One axial slice (117 of 567, counting up from the lowest) of a chest CT acquired at 120 kVp with the STANDARD kernel; the image is 380 mm wide and the slice is 1.25 mm thick.
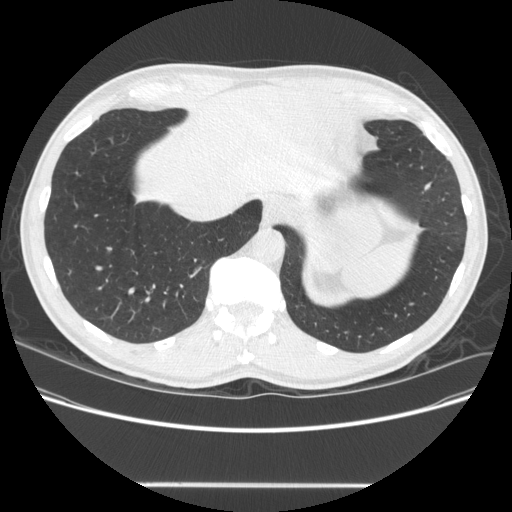
Pulmonary nodule outlined by all four readers; box left=423, top=182, right=432, bottom=191 (the union of the readers' outlines on this slice); longest diameter on this slice 7.4 mm on average over the four outlines (7.0–8.5 mm). The readers' prevailing ratings and who disagreed, for the whole nodule: texture 5/5 (solid) from all four readers; margin split among the readers: 4/5 (two), 5/5 (circumscribed) (two); most readers (three of four) put sphericity at 3/5 (ovoid), others 2/5 (one); calcification absent by three of four readers, solid calcification (one); internal structure soft tissue, all four readers agreeing; subtlety 4/5 by three of four readers; the rest gave 3/5 (one); malignancy likelihood 2/5 by two of four readers; the rest gave 1/5 (one), 3/5 (one). Scale key (1–5): texture non-solid→solid, margin indistinct→circumscribed, sphericity linear→round, subtlety extremely subtle→obvious, malignancy likelihood highly unlikely→highly suspicious of cancer. Box edges are in pixels from the top-left corner of the image.